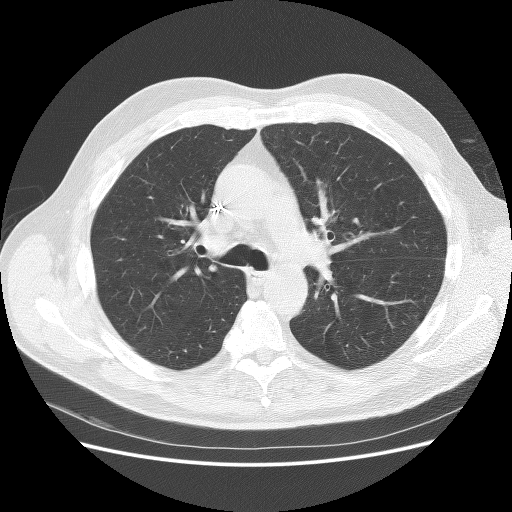
This is axial slice 98 of 137 (slice 1 is the lowest) of a chest CT; the image is 370 mm wide and the slice is 2.50 mm thick. Pulmonary nodule outlined by all four readers; box left=208, top=264, right=218, bottom=273 (the union of the readers' outlines on this slice); longest diameter on this slice 7.8 mm on average over the four outlines (7.1–8.1 mm). Ratings, by the readers' most common answer with dissent counted, for the whole nodule: most readers (three of four) put texture at 5/5 (solid), others 4/5 (one); margin 4/5 by three of four readers; the rest gave 5/5 (circumscribed) (one); most readers (three of four) put sphericity at 4/5, others 5/5 (round) (one); calcification absent from all four readers; internal structure soft tissue from all four readers; most readers (three of four) put subtlety at 3/5, others 4/5 (one); malignancy likelihood 3/5 by two of four readers; the rest gave 2/5 (one), 4/5 (one). Scale key (1–5): texture non-solid→solid, margin indistinct→circumscribed, sphericity linear→round, subtlety extremely subtle→obvious, malignancy likelihood highly unlikely→highly suspicious of cancer. Box edges are in pixels from the top-left corner of the image.
Scan settings: 140 kVp, BONE reconstruction kernel.